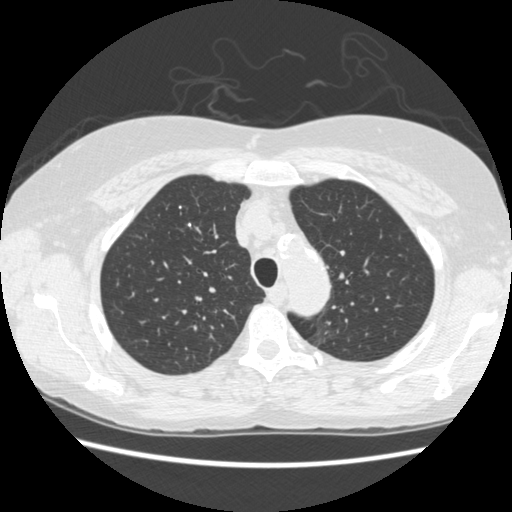
Axial chest CT slice 377 of 477 (counted from the lowest slice); 1.25 mm thick, image width 340 mm. Pulmonary nodule at left=187, top=222, right=191, bottom=227 (box = that reader's outline on this slice), outlined by one of the four readers; longest diameter on this slice 3.6 mm. Ratings by that reader, for the whole nodule: texture 5/5 (solid); margin 5/5 (circumscribed); sphericity 5/5 (round); calcification solid calcification; internal structure soft tissue; subtlety 5/5; malignancy likelihood 1/5. Scale key (1–5): texture non-solid→solid, margin indistinct→circumscribed, sphericity linear→round, subtlety extremely subtle→obvious, malignancy likelihood highly unlikely→highly suspicious of cancer. Box edges are in pixels from the top-left corner of the image.
Acquired at 120 kVp and reconstructed with the STANDARD kernel.